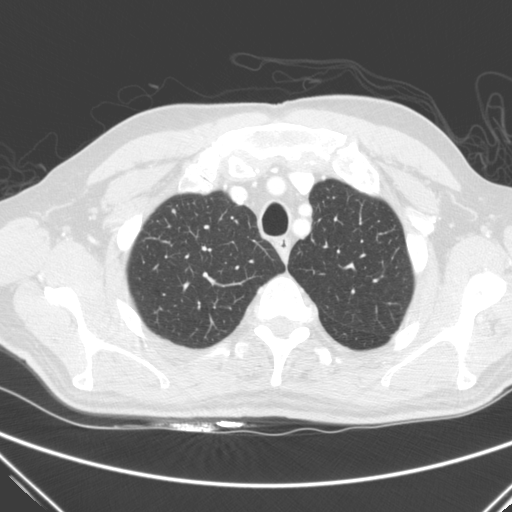
Axial chest CT slice 237 of 290 (counted from the lowest slice); tube voltage 120 kVp, convolution kernel C; slices 2.00 mm thick, image width 349 mm.
Pulmonary nodule outlined by one of the four readers; box left=171, top=209, right=176, bottom=214 (that reader's outline on this slice); longest diameter on this slice 4.0 mm. Ratings by that reader, for the whole nodule: texture 5/5 (solid); margin 5/5 (circumscribed); sphericity 5/5 (round); calcification absent; internal structure soft tissue; subtlety 5/5; malignancy likelihood 3/5. Scale key (1–5): texture non-solid→solid, margin indistinct→circumscribed, sphericity linear→round, subtlety extremely subtle→obvious, malignancy likelihood highly unlikely→highly suspicious of cancer. Box edges are in pixels from the top-left corner of the image.